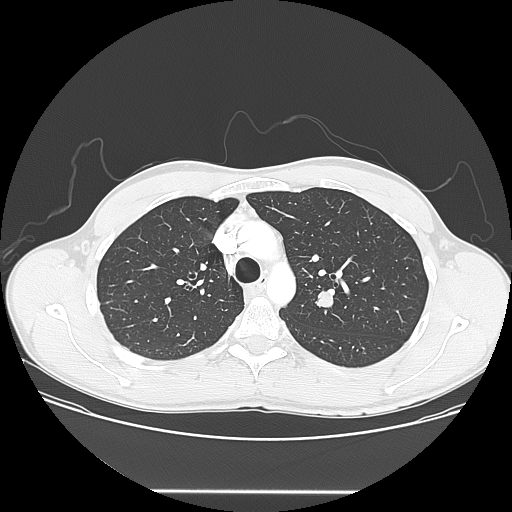
Slice 111/150 of a chest CT, counting up from the lowest; image width 400 mm, slice thickness 2.50 mm. Pulmonary nodule outlined by all four readers; box left=314, top=291, right=333, bottom=308 (the union of the readers' outlines on this slice); median longest diameter on this slice 14.7 mm (readers' outlines 13.4–15.8 mm). Median ratings and the readers' spread, for the whole nodule: texture 5/5 (solid) at the median of four readers, spread 4/5 to 5/5 (solid); margin 4.5/5 at the median of four readers, spread 3/5 to 5/5 (circumscribed); sphericity 4.5/5 at the median of four readers, spread 3/5 (ovoid) to 5/5 (round); calcification absent from all four readers; internal structure soft tissue, all four readers agreeing; subtlety 4/5 at the median of four readers, spread 3–5; malignancy likelihood 3.5/5 at the median of four readers, spread 2–4. Scale key (1–5): texture non-solid→solid, margin indistinct→circumscribed, sphericity linear→round, subtlety extremely subtle→obvious, malignancy likelihood highly unlikely→highly suspicious of cancer. Box edges are in pixels from the top-left corner of the image.
Tube voltage 120 kVp; convolution kernel LUNG.